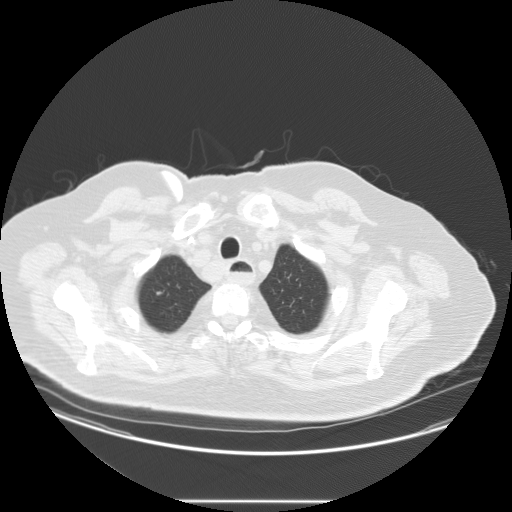
Axial chest CT slice 119 of 133 (counted from the lowest slice); tube voltage 120 kVp, convolution kernel STANDARD; slices 2.50 mm thick, image width 440 mm.
Pulmonary nodule outlined by one of the four readers; box left=156, top=291, right=162, bottom=295 (that reader's outline on this slice); longest diameter on this slice 5.4 mm. That reader's ratings, for the whole nodule: texture 5/5 (solid); margin 3/5; sphericity 2/5; calcification absent; internal structure soft tissue; subtlety 2/5; malignancy likelihood 2/5. Scale key (1–5): texture non-solid→solid, margin indistinct→circumscribed, sphericity linear→round, subtlety extremely subtle→obvious, malignancy likelihood highly unlikely→highly suspicious of cancer. Box edges are in pixels from the top-left corner of the image.